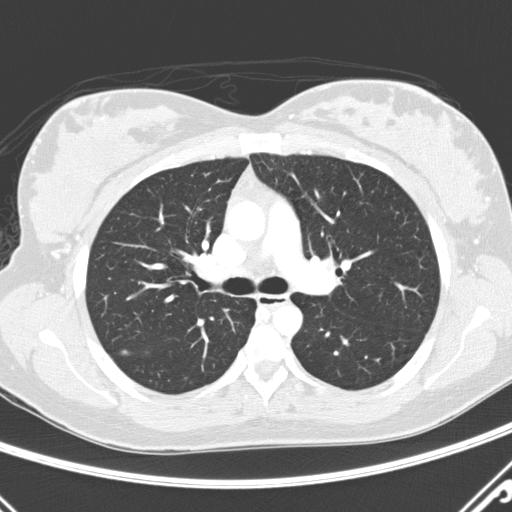
Axial chest CT slice 189 of 290 (counted from the lowest slice); tube voltage 120 kVp, convolution kernel D; slices 2.00 mm thick, image width 332 mm.
Pulmonary nodule, outlined by one of the four readers. Box on this slice left=121, top=350, right=129, bottom=356, that reader's outline on this slice; longest diameter on this slice 6.1 mm. Ratings by that reader, for the whole nodule: texture 4/5; margin 1/5 (indistinct); sphericity 3/5 (ovoid); calcification absent; internal structure soft tissue; subtlety 5/5; malignancy likelihood 3/5. Scale key (1–5): texture non-solid→solid, margin indistinct→circumscribed, sphericity linear→round, subtlety extremely subtle→obvious, malignancy likelihood highly unlikely→highly suspicious of cancer. Box edges are in pixels from the top-left corner of the image.